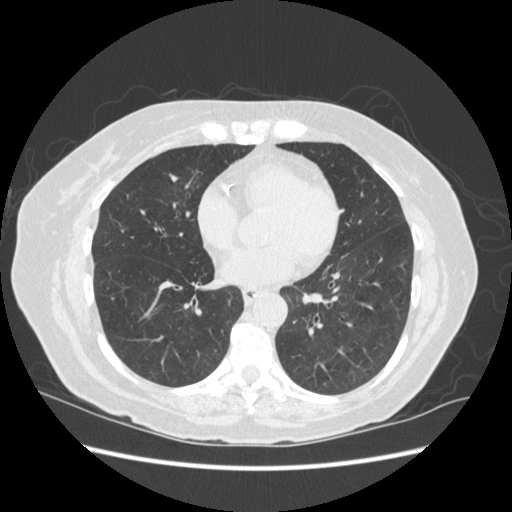
Axial chest CT slice 221 of 513 (counted from the lowest slice); tube voltage 120 kVp, convolution kernel STANDARD; slices 1.25 mm thick, image width 360 mm.
Pulmonary nodule, outlined by three of the four readers. Box on this slice left=170, top=174, right=179, bottom=183, the union of the readers' outlines on this slice; the three outlines give a longest diameter on this slice between 6.0 and 6.5 mm. The readers' ratings, as ranges where they differ, for the whole nodule: texture from 4/5 to 5/5 (solid) across the three readers; margin from 3/5 to 5/5 (circumscribed) across the three readers; sphericity 3/5 (ovoid) from all three readers; calcification absent, all three readers agreeing; internal structure soft tissue from all three readers; subtlety 4/5, all three readers agreeing; malignancy likelihood 1–4/5 (the readers disagree). Scale key (1–5): texture non-solid→solid, margin indistinct→circumscribed, sphericity linear→round, subtlety extremely subtle→obvious, malignancy likelihood highly unlikely→highly suspicious of cancer. Box edges are in pixels from the top-left corner of the image.